Axial chest CT slice 111 of 140 (counted from the lowest slice); tube voltage 120 kVp, convolution kernel STANDARD; slices 2.50 mm thick, image width 310 mm.
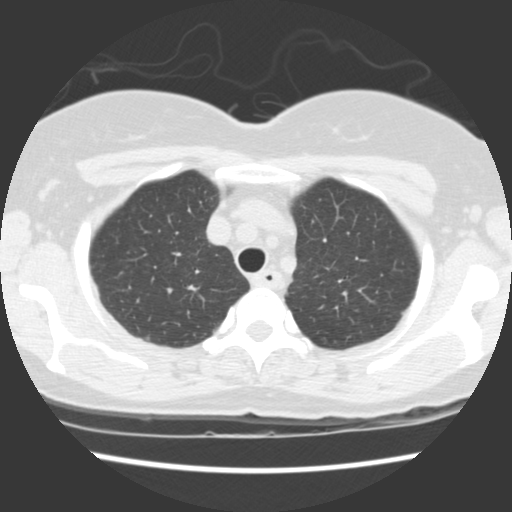
Pulmonary nodule at left=146, top=336, right=150, bottom=340 (box = that reader's outline on this slice), outlined by one of the four readers; longest diameter on this slice 3.4 mm. That reader's ratings, for the whole nodule: texture 5/5 (solid); margin 5/5 (circumscribed); sphericity 4/5; calcification absent; internal structure soft tissue; subtlety 5/5; malignancy likelihood 2/5. Scale key (1–5): texture non-solid→solid, margin indistinct→circumscribed, sphericity linear→round, subtlety extremely subtle→obvious, malignancy likelihood highly unlikely→highly suspicious of cancer. Box edges are in pixels from the top-left corner of the image.